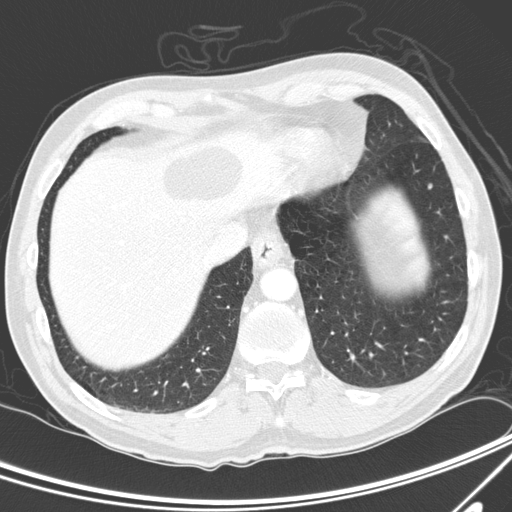
Axial chest CT slice 59 of 300 (counted from the lowest slice); tube voltage 120 kVp, convolution kernel D; slices 2.00 mm thick, image width 347 mm.
Pulmonary nodule at left=428, top=184, right=432, bottom=189 (box = that reader's outline on this slice), outlined by one of the four readers; longest diameter on this slice 4.3 mm. Ratings by that reader, for the whole nodule: texture 5/5 (solid); margin 4/5; sphericity 3/5 (ovoid); calcification absent; internal structure soft tissue; subtlety 4/5; malignancy likelihood 2/5. Scale key (1–5): texture non-solid→solid, margin indistinct→circumscribed, sphericity linear→round, subtlety extremely subtle→obvious, malignancy likelihood highly unlikely→highly suspicious of cancer. Box edges are in pixels from the top-left corner of the image.